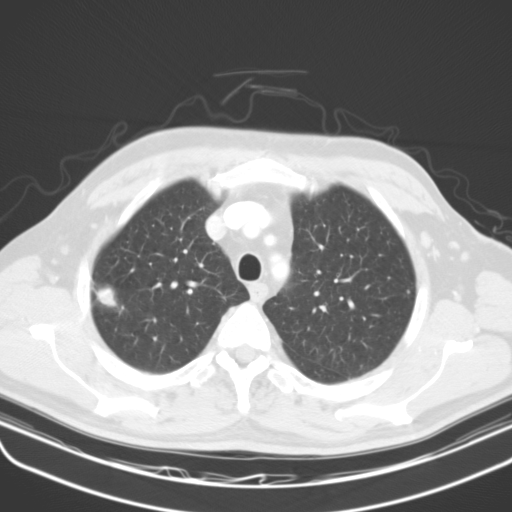
Slice 111/134 of a chest CT, counting up from the lowest; image width 366 mm, slice thickness 3.00 mm. Pulmonary nodule outlined by all four readers; box left=93, top=284, right=119, bottom=308 (the union of the readers' outlines on this slice); median longest diameter on this slice 19.2 mm (readers' outlines 17.8–22.2 mm). Median ratings and the readers' spread, for the whole nodule: texture 4.5/5 at the median of four readers, spread 4/5 to 5/5 (solid); margin 3.5/5 at the median of four readers, spread 3/5 to 5/5 (circumscribed); sphericity 3/5 (ovoid) at the median of four readers, spread 3/5 (ovoid) to 4/5; calcification: absent (three), central calcification (one); internal structure soft tissue, all four readers agreeing; subtlety 5/5 from all four readers; malignancy likelihood 3/5 at the median of four readers, spread 1–5. Scale key (1–5): texture non-solid→solid, margin indistinct→circumscribed, sphericity linear→round, subtlety extremely subtle→obvious, malignancy likelihood highly unlikely→highly suspicious of cancer. Box edges are in pixels from the top-left corner of the image.
Tube voltage 130 kVp; convolution kernel B31s.